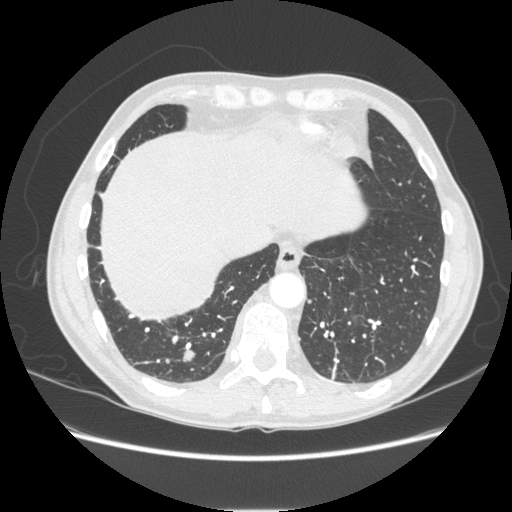
Chest CT, axial plane, 120 kVp, kernel STANDARD. Slice 63/253 from the bottom of the scan; thickness 1.25 mm; image width 380 mm.
Two pulmonary nodules on this slice, listed from the image's left to its right. (1) Pulmonary nodule, outlined by all four readers. Box on this slice left=183, top=342, right=196, bottom=363, the union of the readers' outlines on this slice; longest diameter on this slice 10.6–16.0 mm across the four outlines. Ratings across the readers, for the whole nodule: texture 5/5 (solid) from all four readers; margin 5/5 (circumscribed) from all four readers; sphericity from 4/5 to 5/5 (round) across the four readers; calcification absent from all four readers; internal structure soft tissue from all four readers; subtlety from 3/5 to 5/5 across the four readers; malignancy likelihood rated between 2 and 5 out of 5 by the four readers. (2) Pulmonary nodule outlined by one of the four readers; box left=308, top=299, right=312, bottom=303 (that reader's outline on this slice); longest diameter on this slice 3.7 mm. That reader's ratings, for the whole nodule: texture 5/5 (solid); margin 5/5 (circumscribed); sphericity 5/5 (round); calcification absent; internal structure soft tissue; subtlety 1/5; malignancy likelihood 2/5. Scale key (1–5): texture non-solid→solid, margin indistinct→circumscribed, sphericity linear→round, subtlety extremely subtle→obvious, malignancy likelihood highly unlikely→highly suspicious of cancer. Box edges are in pixels from the top-left corner of the image.